One axial slice (72 of 137, counting up from the lowest) of a chest CT acquired at 120 kVp with the STANDARD kernel; the image is 400 mm wide and the slice is 2.50 mm thick.
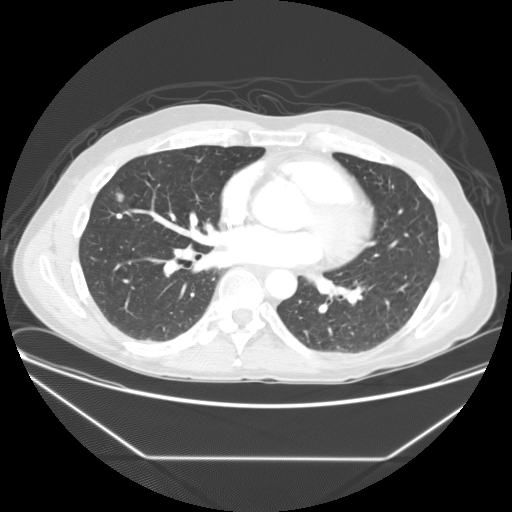
Two pulmonary nodules on this slice, listed from the image's left to its right. (1) Pulmonary nodule, outlined by two of the four readers. Box on this slice left=115, top=213, right=122, bottom=219, the union of the readers' outlines on this slice; longest diameter on this slice 5.1 mm on average over the two outlines (4.6–5.7 mm). The readers' prevailing ratings and who disagreed, for the whole nodule: texture 5/5 (solid), both readers agreeing; margin 5/5 (circumscribed) from both readers; sphericity split among the readers: 3/5 (ovoid) (one), 5/5 (round) (one); calcification solid calcification, both readers agreeing; internal structure soft tissue, both readers agreeing; subtlety split among the readers: 4/5 (one), 5/5 (one); malignancy likelihood 1/5 from both readers. (2) Pulmonary nodule at left=114, top=191, right=125, bottom=203 (box = the union of the readers' outlines on this slice), outlined by all four readers; the four outlines give a longest diameter on this slice between 7.7 and 10.2 mm. Ratings across the readers, for the whole nodule: texture 5/5 (solid) from all four readers; margin from 4/5 to 5/5 (circumscribed) across the four readers; sphericity from 4/5 to 5/5 (round) across the four readers; calcification absent, all four readers agreeing; internal structure soft tissue from all four readers; subtlety from 3/5 to 5/5 across the four readers; malignancy likelihood 2–4/5 (the readers disagree). Scale key (1–5): texture non-solid→solid, margin indistinct→circumscribed, sphericity linear→round, subtlety extremely subtle→obvious, malignancy likelihood highly unlikely→highly suspicious of cancer. Box edges are in pixels from the top-left corner of the image.